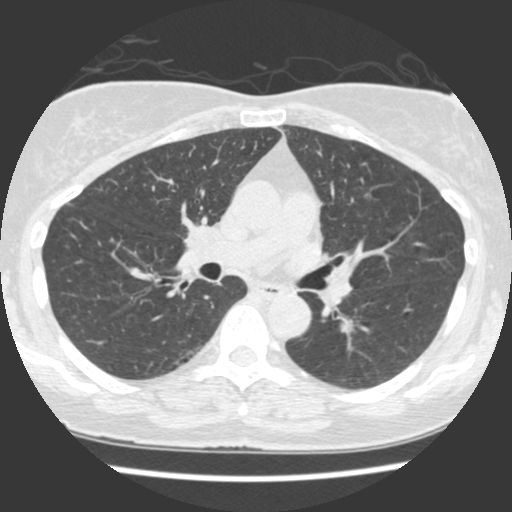
Axial chest CT slice 220 of 429 (counted from the lowest slice); tube voltage 120 kVp, convolution kernel STANDARD; slices 1.25 mm thick, image width 300 mm.
Pulmonary nodule, outlined by two of the four readers. Box on this slice left=363, top=193, right=372, bottom=201, the union of the readers' outlines on this slice; longest diameter on this slice 5.0–5.5 mm across the two outlines. The readers' ratings, as ranges where they differ, for the whole nodule: texture 5/5 (solid), both readers agreeing; margin from 2/5 to 5/5 (circumscribed) across the two readers; sphericity 4/5 from both readers; calcification absent, both readers agreeing; internal structure soft tissue, both readers agreeing; subtlety rated between 2 and 4 out of 5 by the two readers; malignancy likelihood 2/5, both readers agreeing. Scale key (1–5): texture non-solid→solid, margin indistinct→circumscribed, sphericity linear→round, subtlety extremely subtle→obvious, malignancy likelihood highly unlikely→highly suspicious of cancer. Box edges are in pixels from the top-left corner of the image.